Chest CT, axial plane, 120 kVp, kernel B30f. Slice 219/493 from the bottom of the scan; thickness 0.75 mm; image width 390 mm.
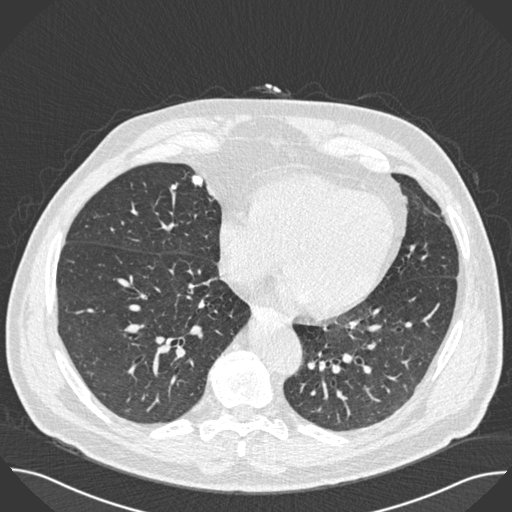
Pulmonary nodule at left=191, top=175, right=203, bottom=187 (box = the union of the readers' outlines on this slice), outlined by all four readers; the four outlines give a longest diameter on this slice between 9.2 and 11.0 mm. Ratings across the readers, for the whole nodule: texture 5/5 (solid), all four readers agreeing; margin 5/5 (circumscribed), all four readers agreeing; sphericity from 3/5 (ovoid) to 4/5 across the four readers; calcification: solid calcification (three), central calcification (one); internal structure soft tissue, all four readers agreeing; subtlety 4–5/5 (the readers disagree); malignancy likelihood 1/5 from all four readers. Scale key (1–5): texture non-solid→solid, margin indistinct→circumscribed, sphericity linear→round, subtlety extremely subtle→obvious, malignancy likelihood highly unlikely→highly suspicious of cancer. Box edges are in pixels from the top-left corner of the image.